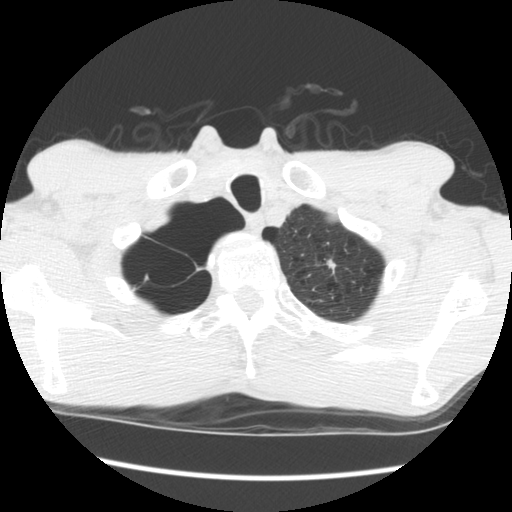
Slice 167/181 of a chest CT, counting up from the lowest; image width 330 mm, slice thickness 2.50 mm. Pulmonary nodule outlined by all four readers; box left=325, top=258, right=336, bottom=274 (the union of the readers' outlines on this slice); longest diameter on this slice 7.4 mm on average over the four outlines (5.5–11.0 mm). The readers' prevailing ratings and who disagreed, for the whole nodule: texture 5/5 (solid) from all four readers; margin 4/5 by two of four readers; the rest gave 3/5 (one), 5/5 (circumscribed) (one); sphericity 2/5 by three of four readers; the rest gave 3/5 (ovoid) (one); calcification absent, all four readers agreeing; internal structure soft tissue, all four readers agreeing; subtlety 4/5 by three of four readers; the rest gave 3/5 (one); malignancy likelihood 3/5 by two of four readers; the rest gave 2/5 (one), 4/5 (one). Scale key (1–5): texture non-solid→solid, margin indistinct→circumscribed, sphericity linear→round, subtlety extremely subtle→obvious, malignancy likelihood highly unlikely→highly suspicious of cancer. Box edges are in pixels from the top-left corner of the image.
Scan settings: 120 kVp, STANDARD reconstruction kernel.